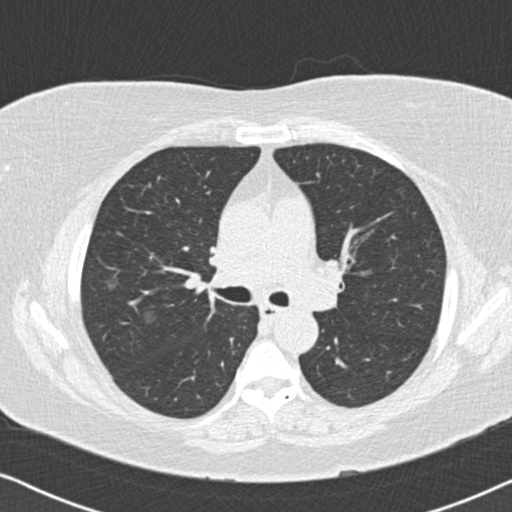
Axial chest CT slice 123 of 177 (counted from the lowest slice); 2.00 mm thick, image width 329 mm. Two pulmonary nodules are outlined on this slice; from the image's left to its right: (1) Pulmonary nodule, outlined by two of the four readers. Box on this slice left=106, top=275, right=118, bottom=290, the union of the readers' outlines on this slice; longest diameter on this slice 8.8 mm on average over the two outlines (7.8–9.8 mm). Ratings, by the readers' most common answer with dissent counted, for the whole nodule: texture 1/5 (non-solid), both readers agreeing; margin split among the readers: 1/5 (indistinct) (one), 2/5 (one); sphericity split among the readers: 4/5 (one), 5/5 (round) (one); calcification absent from both readers; internal structure soft tissue, both readers agreeing; subtlety split among the readers: 1/5 (one), 3/5 (one); malignancy likelihood 3/5 from both readers. (2) Pulmonary nodule, outlined by two of the four readers. Box on this slice left=144, top=311, right=156, bottom=323, the union of the readers' outlines on this slice; longest diameter on this slice 8.1–8.6 mm across the two outlines. Ratings across the readers, for the whole nodule: texture 1/5 (non-solid) from both readers; margin 1/5 (indistinct) from both readers; sphericity from 2/5 to 5/5 (round) across the two readers; calcification absent, both readers agreeing; internal structure soft tissue from both readers; subtlety rated between 1 and 3 out of 5 by the two readers; malignancy likelihood 3/5, both readers agreeing. Scale key (1–5): texture non-solid→solid, margin indistinct→circumscribed, sphericity linear→round, subtlety extremely subtle→obvious, malignancy likelihood highly unlikely→highly suspicious of cancer. Box edges are in pixels from the top-left corner of the image.
Scan settings: 120 kVp, B30f reconstruction kernel.